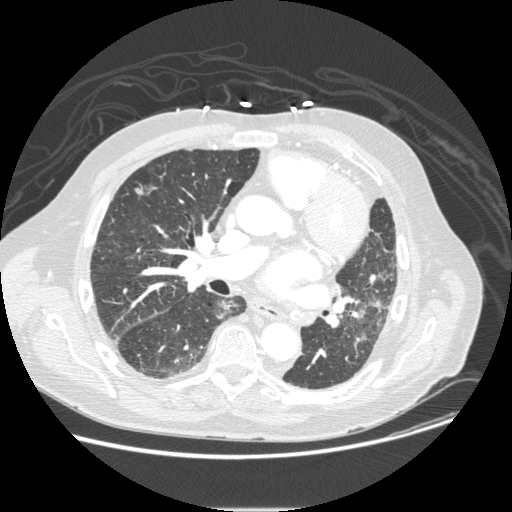
Chest CT, axial plane, 120 kVp, kernel STANDARD. Slice 142/232 from the bottom of the scan; thickness 1.25 mm; image width 400 mm.
Two pulmonary nodules on this slice, listed from the image's left to its right. (1) Pulmonary nodule at left=134, top=183, right=154, bottom=196 (box = the union of the readers' outlines on this slice), outlined by all four readers; longest diameter on this slice 12.4 mm on average over the four outlines (8.9–16.1 mm). The readers' prevailing ratings and who disagreed, for the whole nodule: texture split among the readers: 4/5 (two), 5/5 (solid) (two); most readers (three of four) put margin at 4/5, others 3/5 (one); sphericity 3/5 (ovoid) by three of four readers; the rest gave 4/5 (one); calcification absent from all four readers; internal structure soft tissue, all four readers agreeing; subtlety split among the readers: 4/5 (two), 5/5 (two); malignancy likelihood 4/5 by two of four readers; the rest gave 2/5 (one), 3/5 (one). (2) Pulmonary nodule at left=215, top=300, right=240, bottom=319 (box = the union of the readers' outlines on this slice), outlined by three of the four readers; median longest diameter on this slice 16.9 mm (readers' outlines 15.5–19.8 mm). Ratings, median across the readers with their spread, for the whole nodule: median texture 1/5 (non-solid) (readers ranged 1/5 (non-solid) to 2/5); median margin 3/5 (readers ranged 2/5 to 3/5); sphericity 3/5 (ovoid) at the median of three readers, spread 2/5 to 4/5; calcification absent from all three readers; internal structure soft tissue from all three readers; median subtlety 4/5 (readers ranged 3–4); median malignancy likelihood 4/5 (readers ranged 2–4). Scale key (1–5): texture non-solid→solid, margin indistinct→circumscribed, sphericity linear→round, subtlety extremely subtle→obvious, malignancy likelihood highly unlikely→highly suspicious of cancer. Box edges are in pixels from the top-left corner of the image.